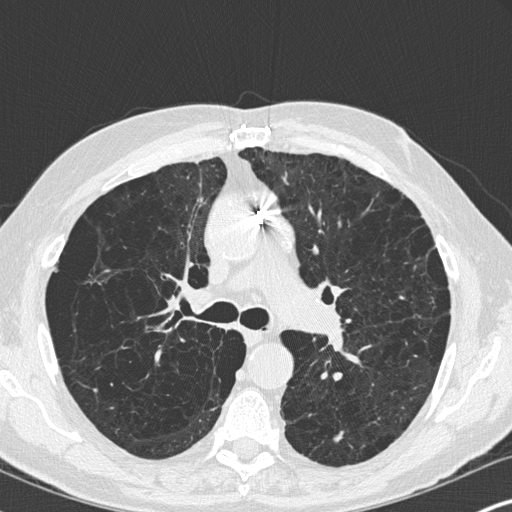
Chest CT, axial plane, 120 kVp, kernel B45f. Slice 203/347 from the bottom of the scan; thickness 1.00 mm; image width 320 mm.
Pulmonary nodule at left=332, top=430, right=344, bottom=444 (box = the union of the readers' outlines on this slice), outlined by all four readers; median longest diameter on this slice 9.1 mm (readers' outlines 8.1–9.7 mm). Ratings, median across the readers with their spread, for the whole nodule: median texture 5/5 (solid) (readers ranged 4/5 to 5/5 (solid)); margin 3.5/5 at the median of four readers, spread 2/5 to 5/5 (circumscribed); median sphericity 3/5 (ovoid) (readers ranged 2/5 to 4/5); calcification absent from all four readers; internal structure soft tissue, all four readers agreeing; median subtlety 4/5 (readers ranged 4–5); median malignancy likelihood 3.5/5 (readers ranged 3–4). Scale key (1–5): texture non-solid→solid, margin indistinct→circumscribed, sphericity linear→round, subtlety extremely subtle→obvious, malignancy likelihood highly unlikely→highly suspicious of cancer. Box edges are in pixels from the top-left corner of the image.